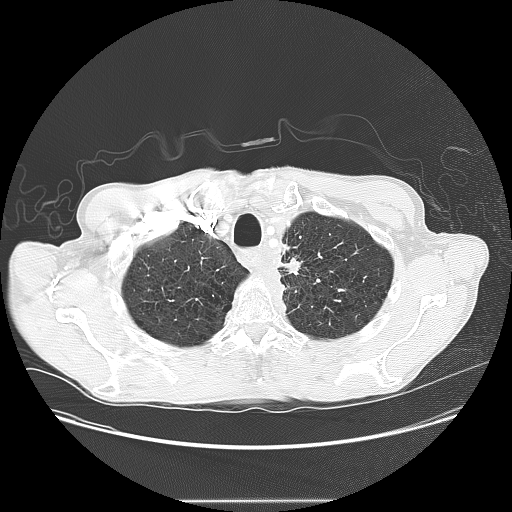
Axial chest CT slice 125 of 145 (counted from the lowest slice); 2.50 mm thick, image width 400 mm. Pulmonary nodule at left=280, top=257, right=305, bottom=276 (box = that reader's outline on this slice), outlined by one of the four readers; longest diameter on this slice 20.1 mm. Ratings by that reader, for the whole nodule: texture 5/5 (solid); margin 2/5; sphericity 5/5 (round); calcification absent; internal structure soft tissue; subtlety 4/5; malignancy likelihood 5/5. Scale key (1–5): texture non-solid→solid, margin indistinct→circumscribed, sphericity linear→round, subtlety extremely subtle→obvious, malignancy likelihood highly unlikely→highly suspicious of cancer. Box edges are in pixels from the top-left corner of the image.
Acquired at 120 kVp and reconstructed with the LUNG kernel.